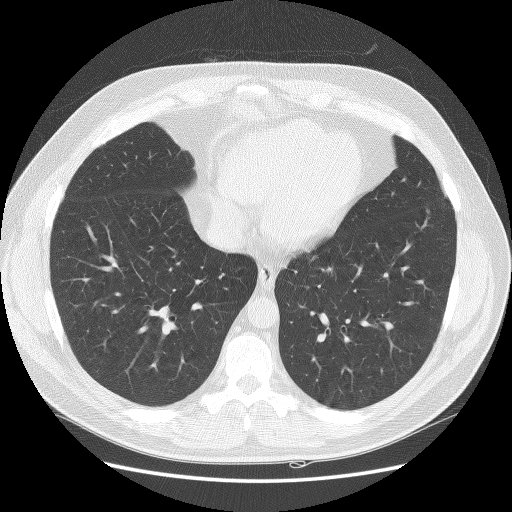
Axial chest CT slice 52 of 131 (counted from the lowest slice); tube voltage 140 kVp, convolution kernel BONE; slices 2.50 mm thick, image width 380 mm.
Pulmonary nodule at left=426, top=209, right=430, bottom=214 (box = that reader's outline on this slice), outlined by one of the four readers; longest diameter on this slice 4.0 mm. That reader's ratings, for the whole nodule: texture 5/5 (solid); margin 4/5; sphericity 4/5; calcification absent; internal structure soft tissue; subtlety 1/5; malignancy likelihood 1/5. Scale key (1–5): texture non-solid→solid, margin indistinct→circumscribed, sphericity linear→round, subtlety extremely subtle→obvious, malignancy likelihood highly unlikely→highly suspicious of cancer. Box edges are in pixels from the top-left corner of the image.